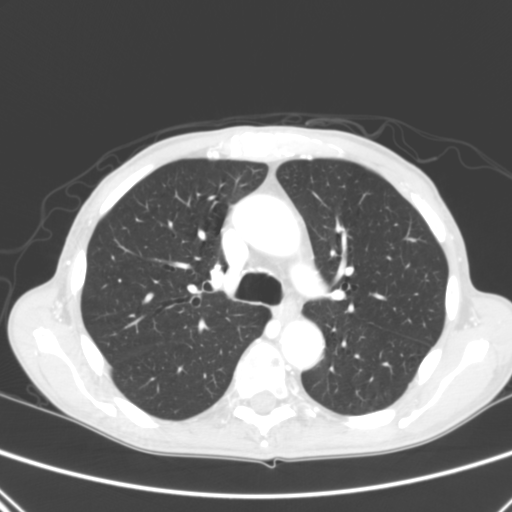
One axial slice (192 of 290, counting up from the lowest) of a chest CT acquired at 120 kVp with the B kernel; the image is 327 mm wide and the slice is 2.00 mm thick.
Pulmonary nodule at left=409, top=239, right=417, bottom=242 (box = that reader's outline on this slice), outlined by one of the four readers; longest diameter on this slice 5.3 mm. That reader's ratings, for the whole nodule: texture 5/5 (solid); margin 5/5 (circumscribed); sphericity 3/5 (ovoid); calcification absent; internal structure soft tissue; subtlety 3/5; malignancy likelihood 2/5. Scale key (1–5): texture non-solid→solid, margin indistinct→circumscribed, sphericity linear→round, subtlety extremely subtle→obvious, malignancy likelihood highly unlikely→highly suspicious of cancer. Box edges are in pixels from the top-left corner of the image.